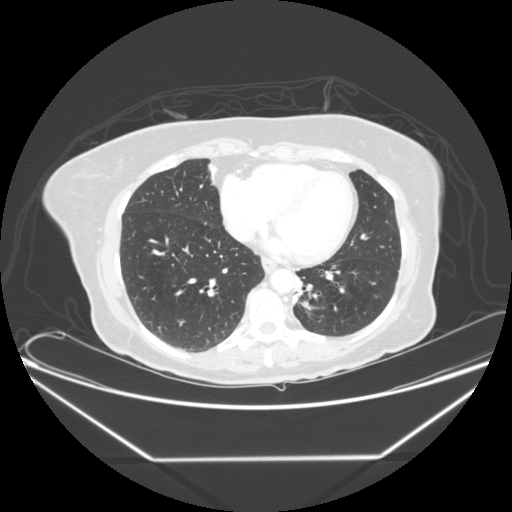
Chest CT, axial plane, 120 kVp, kernel STANDARD. Slice 84/245 from the bottom of the scan; thickness 1.25 mm; image width 423 mm.
Pulmonary nodule outlined by all four readers; box left=300, top=300, right=311, bottom=310 (the union of the readers' outlines on this slice); median longest diameter on this slice 9.1 mm (readers' outlines 7.6–10.1 mm). Ratings, median across the readers with their spread, for the whole nodule: texture 5/5 (solid) from all four readers; median margin 4/5 (readers ranged 4/5 to 5/5 (circumscribed)); sphericity 4/5 at the median of four readers, spread 3/5 (ovoid) to 5/5 (round); calcification absent, all four readers agreeing; internal structure soft tissue, all four readers agreeing; median subtlety 3.5/5 (readers ranged 2–5); malignancy likelihood 3/5 at the median of four readers, spread 3–4. Scale key (1–5): texture non-solid→solid, margin indistinct→circumscribed, sphericity linear→round, subtlety extremely subtle→obvious, malignancy likelihood highly unlikely→highly suspicious of cancer. Box edges are in pixels from the top-left corner of the image.